Axial slice 296 of 730 of a chest CT (slice 1 is the lowest), reconstructed with the B30f kernel at 120 kVp; 0.60 mm slice thickness and 374 mm image width.
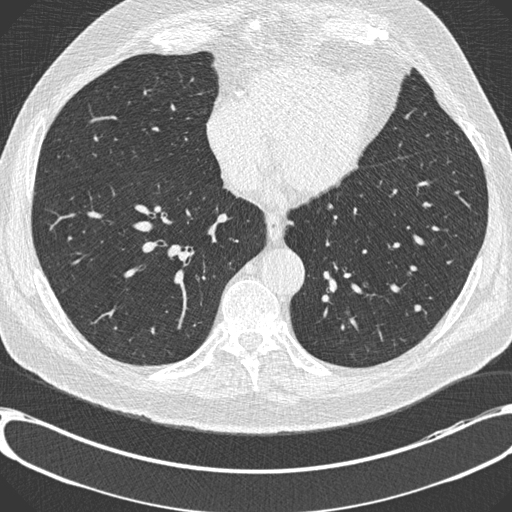
Pulmonary nodule outlined by one of the four readers; box left=414, top=305, right=421, bottom=311 (that reader's outline on this slice); longest diameter on this slice 5.9 mm. That reader's ratings, for the whole nodule: texture 5/5 (solid); margin 5/5 (circumscribed); sphericity 5/5 (round); calcification absent; internal structure soft tissue; subtlety 3/5; malignancy likelihood 2/5. Scale key (1–5): texture non-solid→solid, margin indistinct→circumscribed, sphericity linear→round, subtlety extremely subtle→obvious, malignancy likelihood highly unlikely→highly suspicious of cancer. Box edges are in pixels from the top-left corner of the image.